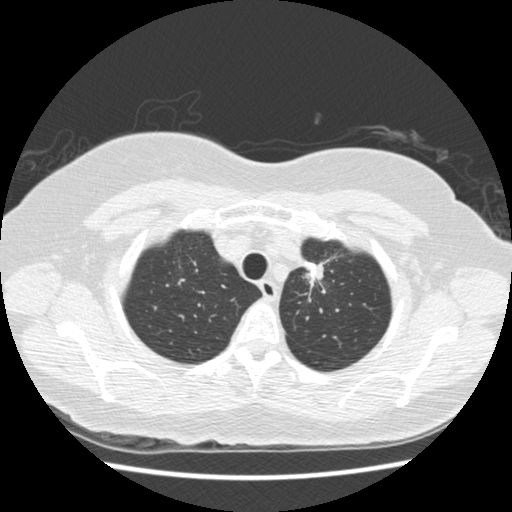
Axial chest CT slice 367 of 445 (counted from the lowest slice); 1.25 mm thick, image width 330 mm. Pulmonary nodule at left=304, top=261, right=323, bottom=288 (box = that reader's outline on this slice), outlined by one of the four readers; longest diameter on this slice 18.0 mm. That reader's ratings, for the whole nodule: texture 5/5 (solid); margin 2/5; sphericity 2/5; calcification absent; internal structure soft tissue; subtlety 5/5; malignancy likelihood 4/5. Scale key (1–5): texture non-solid→solid, margin indistinct→circumscribed, sphericity linear→round, subtlety extremely subtle→obvious, malignancy likelihood highly unlikely→highly suspicious of cancer. Box edges are in pixels from the top-left corner of the image.
Tube voltage 120 kVp; convolution kernel STANDARD.